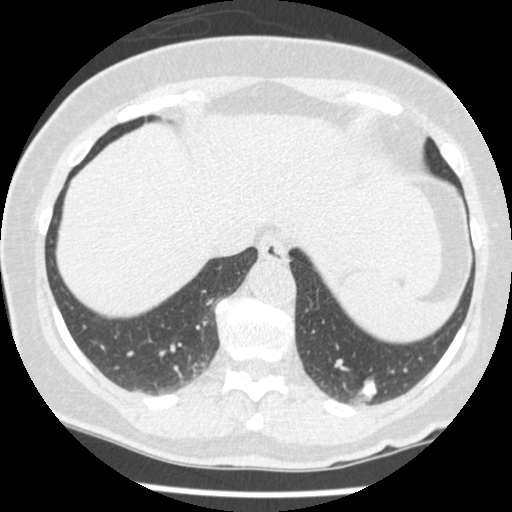
Axial chest CT slice 115 of 465 (counted from the lowest slice); tube voltage 120 kVp, convolution kernel STANDARD; slices 1.25 mm thick, image width 300 mm.
Pulmonary nodule at left=360, top=378, right=377, bottom=401 (box = the union of the readers' outlines on this slice), outlined by all four readers; longest diameter on this slice 11.2 mm on average over the four outlines (8.9–13.1 mm). Ratings, by the readers' most common answer with dissent counted, for the whole nodule: texture 5/5 (solid) from all four readers; margin 4/5 by two of four readers; the rest gave 3/5 (one), 5/5 (circumscribed) (one); sphericity 4/5 by three of four readers; the rest gave 3/5 (ovoid) (one); calcification absent by two of four readers, solid calcification (one), central calcification (one); internal structure soft tissue, all four readers agreeing; subtlety 5/5 from all four readers; malignancy likelihood 1/5 by two of four readers; the rest gave 4/5 (one), 5/5 (one). Scale key (1–5): texture non-solid→solid, margin indistinct→circumscribed, sphericity linear→round, subtlety extremely subtle→obvious, malignancy likelihood highly unlikely→highly suspicious of cancer. Box edges are in pixels from the top-left corner of the image.